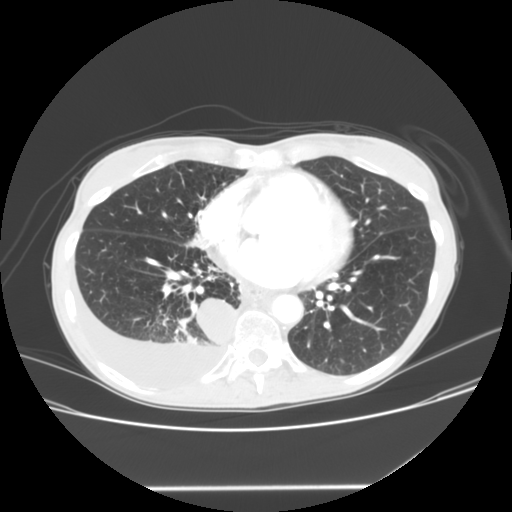
Axial chest CT slice 55 of 133 (counted from the lowest slice); tube voltage 120 kVp, convolution kernel STANDARD; slices 2.50 mm thick, image width 360 mm.
Pulmonary nodule outlined by two of the four readers; box left=196, top=297, right=236, bottom=346 (the union of the readers' outlines on this slice); longest diameter on this slice 32.7–36.2 mm across the two outlines. The readers' ratings, as ranges where they differ, for the whole nodule: texture from 4/5 to 5/5 (solid) across the two readers; margin 5/5 (circumscribed) from both readers; sphericity from 4/5 to 5/5 (round) across the two readers; calcification absent from both readers; internal structure soft tissue, both readers agreeing; subtlety 5/5, both readers agreeing; malignancy likelihood rated between 2 and 3 out of 5 by the two readers. Scale key (1–5): texture non-solid→solid, margin indistinct→circumscribed, sphericity linear→round, subtlety extremely subtle→obvious, malignancy likelihood highly unlikely→highly suspicious of cancer. Box edges are in pixels from the top-left corner of the image.